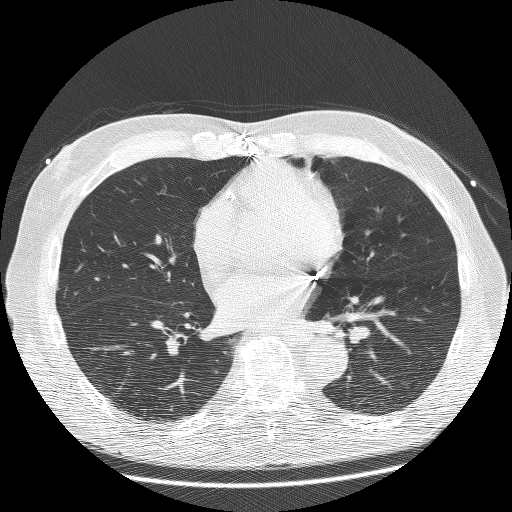
Axial chest CT slice 110 of 260 (counted from the lowest slice); 1.25 mm thick, image width 360 mm. Pulmonary nodule outlined by all four readers, two of them on this slice; box left=141, top=178, right=147, bottom=182 (the union of the readers' outlines on this slice); longest diameter on this slice 4.3 mm on average over the two outlines (4.1–4.5 mm). Ratings, by the readers' most common answer with dissent counted, for the whole nodule: texture 5/5 (solid), all four readers agreeing; margin split among the readers: 4/5 (two), 5/5 (circumscribed) (two); sphericity 4/5 by two of four readers; the rest gave 3/5 (ovoid) (one), 5/5 (round) (one); calcification absent, all four readers agreeing; internal structure soft tissue, all four readers agreeing; subtlety 5/5 by three of four readers; the rest gave 4/5 (one); malignancy likelihood 2/5 by two of four readers; the rest gave 3/5 (one), 5/5 (one). Scale key (1–5): texture non-solid→solid, margin indistinct→circumscribed, sphericity linear→round, subtlety extremely subtle→obvious, malignancy likelihood highly unlikely→highly suspicious of cancer. Box edges are in pixels from the top-left corner of the image.
Scan settings: 120 kVp, BONE reconstruction kernel.